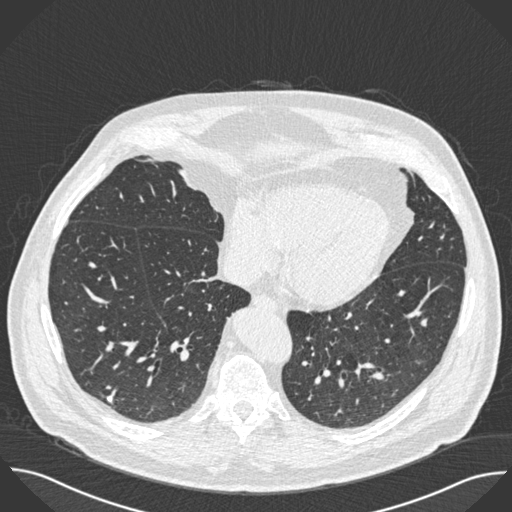
One axial slice (200 of 493, counting up from the lowest) of a chest CT acquired at 120 kVp with the B30f kernel; the image is 390 mm wide and the slice is 0.75 mm thick.
Pulmonary nodule at left=107, top=396, right=113, bottom=402 (box = the union of the readers' outlines on this slice), outlined by three of the four readers; median longest diameter on this slice 5.1 mm (readers' outlines 3.8–5.5 mm). Ratings, median across the readers with their spread, for the whole nodule: texture 5/5 (solid), all three readers agreeing; margin 5/5 (circumscribed), all three readers agreeing; sphericity 4/5 at the median of three readers, spread 4/5 to 5/5 (round); calcification solid calcification, all three readers agreeing; internal structure soft tissue, all three readers agreeing; median subtlety 5/5 (readers ranged 4–5); malignancy likelihood 1/5, all three readers agreeing. Scale key (1–5): texture non-solid→solid, margin indistinct→circumscribed, sphericity linear→round, subtlety extremely subtle→obvious, malignancy likelihood highly unlikely→highly suspicious of cancer. Box edges are in pixels from the top-left corner of the image.